Chest CT, axial plane, 120 kVp, kernel D. Slice 101/290 from the bottom of the scan; thickness 1.00 mm; image width 339 mm.
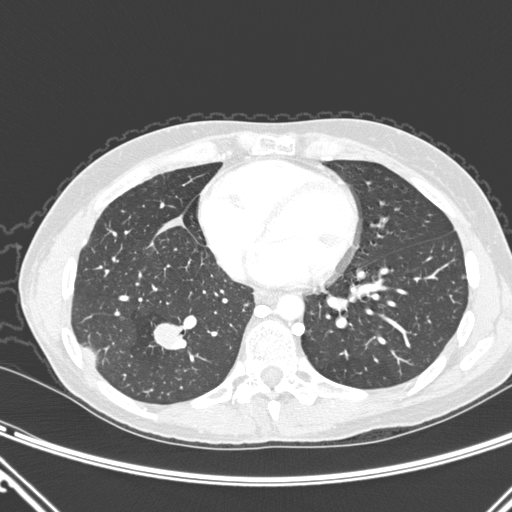
Pulmonary nodule at left=152, top=321, right=186, bottom=351 (box = the union of the readers' outlines on this slice), outlined by all four readers; median longest diameter on this slice 21.7 mm (readers' outlines 19.3–22.0 mm). Ratings, median across the readers with their spread, for the whole nodule: texture 5/5 (solid), all four readers agreeing; median margin 4.5/5 (readers ranged 4/5 to 5/5 (circumscribed)); sphericity 4/5 at the median of four readers, spread 2/5 to 5/5 (round); calcification absent from all four readers; internal structure soft tissue, all four readers agreeing; subtlety 5/5, all four readers agreeing; malignancy likelihood 4.5/5 at the median of four readers, spread 3–5. Scale key (1–5): texture non-solid→solid, margin indistinct→circumscribed, sphericity linear→round, subtlety extremely subtle→obvious, malignancy likelihood highly unlikely→highly suspicious of cancer. Box edges are in pixels from the top-left corner of the image.